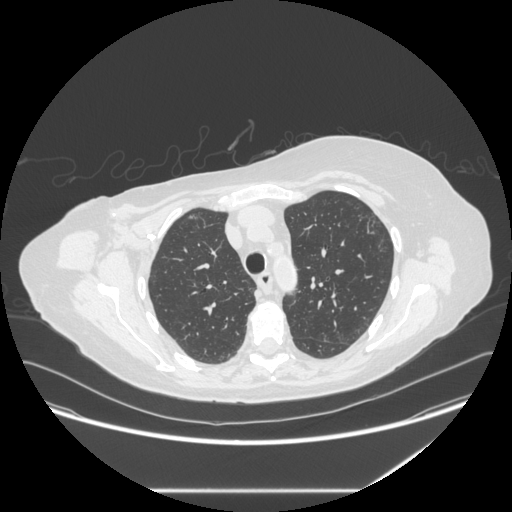
Axial chest CT slice 212 of 281 (counted from the lowest slice); 1.25 mm thick, image width 418 mm. This slice carries no reader outline of a nodule 3 mm or larger.
Acquired at 120 kVp and reconstructed with the STANDARD kernel.